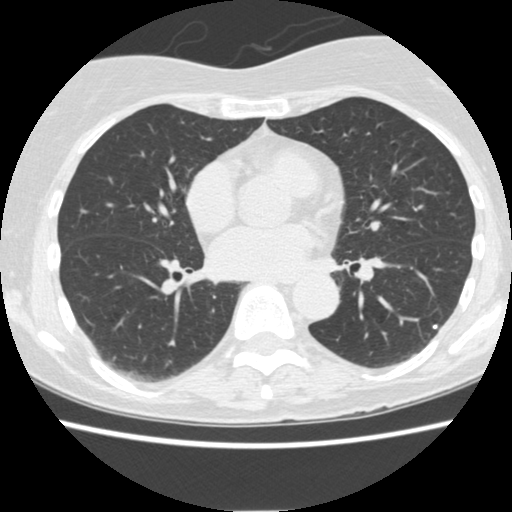
Slice 201/484 of a chest CT, counting up from the lowest; image width 320 mm, slice thickness 1.25 mm. Pulmonary nodule, outlined by one of the four readers. Box on this slice left=432, top=325, right=437, bottom=329, that reader's outline on this slice; longest diameter on this slice 3.4 mm. That reader's ratings, for the whole nodule: texture 5/5 (solid); margin 5/5 (circumscribed); sphericity 4/5; calcification solid calcification; internal structure soft tissue; subtlety 5/5; malignancy likelihood 1/5. Scale key (1–5): texture non-solid→solid, margin indistinct→circumscribed, sphericity linear→round, subtlety extremely subtle→obvious, malignancy likelihood highly unlikely→highly suspicious of cancer. Box edges are in pixels from the top-left corner of the image.
Tube voltage 120 kVp; convolution kernel STANDARD.